Axial slice 54 of 124 of a chest CT (slice 1 is the lowest), reconstructed with the B31f kernel at 120 kVp; 3.00 mm slice thickness and 391 mm image width.
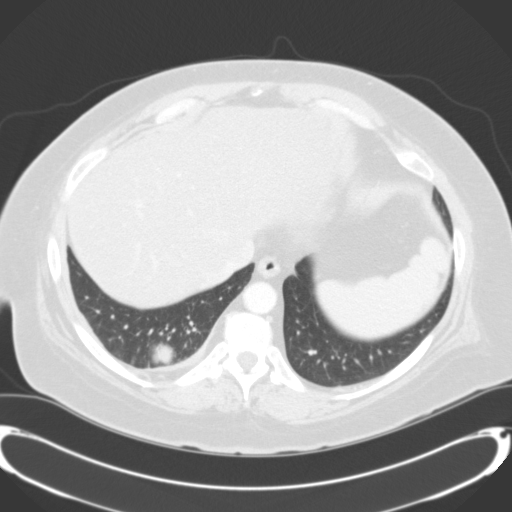
Pulmonary nodule outlined by three of the four readers; box left=150, top=343, right=177, bottom=365 (the union of the readers' outlines on this slice); median longest diameter on this slice 21.3 mm (readers' outlines 17.9–21.3 mm). Ratings, median across the readers with their spread, for the whole nodule: median texture 5/5 (solid) (readers ranged 4/5 to 5/5 (solid)); median margin 5/5 (circumscribed) (readers ranged 4/5 to 5/5 (circumscribed)); sphericity 4/5 from all three readers; calcification absent, all three readers agreeing; internal structure soft tissue from all three readers; subtlety 5/5 from all three readers; malignancy likelihood 3/5 at the median of three readers, spread 3–5. Scale key (1–5): texture non-solid→solid, margin indistinct→circumscribed, sphericity linear→round, subtlety extremely subtle→obvious, malignancy likelihood highly unlikely→highly suspicious of cancer. Box edges are in pixels from the top-left corner of the image.